Chest CT, axial plane, 120 kVp, kernel STANDARD. Slice 329/516 from the bottom of the scan; thickness 1.25 mm; image width 420 mm.
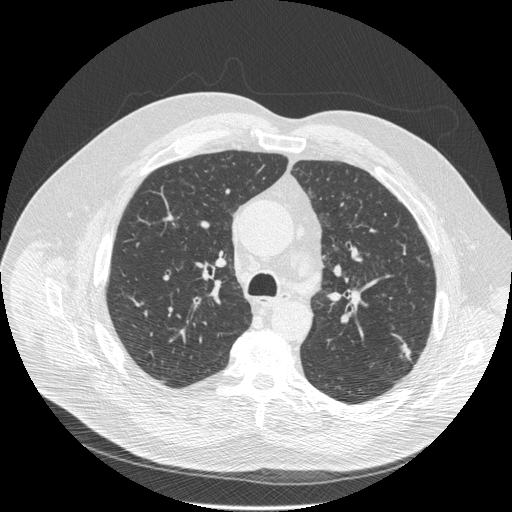
Pulmonary nodule at left=401, top=344, right=410, bottom=357 (box = the union of the readers' outlines on this slice), outlined by three of the four readers, two of them on this slice; the two outlines give a longest diameter on this slice between 10.7 and 11.2 mm. Ratings across the readers, for the whole nodule: texture from 3/5 (part-solid) to 5/5 (solid) across the three readers; margin from 3/5 to 4/5 across the three readers; sphericity 2/5, all three readers agreeing; calcification absent, all three readers agreeing; internal structure soft tissue, all three readers agreeing; subtlety 5/5 from all three readers; malignancy likelihood 4/5 from all three readers. Scale key (1–5): texture non-solid→solid, margin indistinct→circumscribed, sphericity linear→round, subtlety extremely subtle→obvious, malignancy likelihood highly unlikely→highly suspicious of cancer. Box edges are in pixels from the top-left corner of the image.